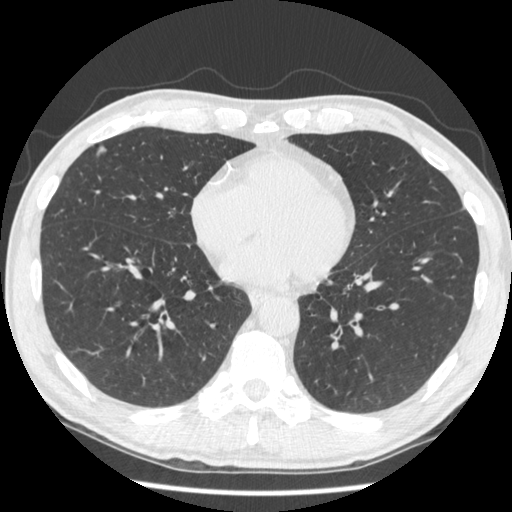
One axial slice (172 of 506, counting up from the lowest) of a chest CT acquired at 120 kVp with the STANDARD kernel; the image is 340 mm wide and the slice is 1.25 mm thick.
Pulmonary nodule, outlined by one of the four readers. Box on this slice left=94, top=145, right=107, bottom=159, that reader's outline on this slice; longest diameter on this slice 10.8 mm. That reader's ratings, for the whole nodule: texture 4/5; margin 4/5; sphericity 2/5; calcification absent; internal structure soft tissue; subtlety 4/5; malignancy likelihood 2/5. Scale key (1–5): texture non-solid→solid, margin indistinct→circumscribed, sphericity linear→round, subtlety extremely subtle→obvious, malignancy likelihood highly unlikely→highly suspicious of cancer. Box edges are in pixels from the top-left corner of the image.